One axial slice (305 of 372, counting up from the lowest) of a chest CT acquired at 120 kVp with the STANDARD kernel; the image is 300 mm wide and the slice is 1.25 mm thick.
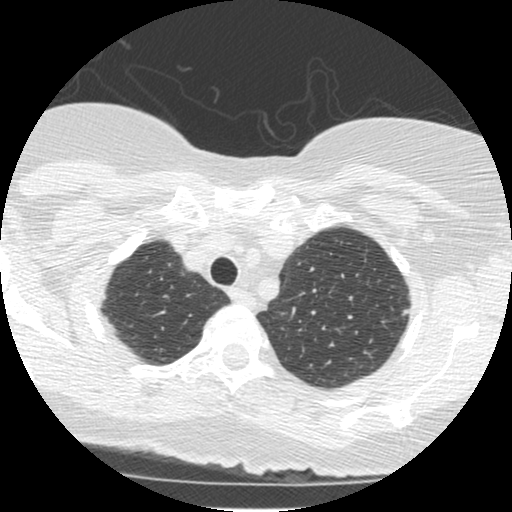
Pulmonary nodule at left=402, top=309, right=409, bottom=316 (box = that reader's outline on this slice), outlined by one of the four readers; longest diameter on this slice 5.8 mm. Ratings by that reader, for the whole nodule: texture 5/5 (solid); margin 4/5; sphericity 3/5 (ovoid); calcification absent; internal structure soft tissue; subtlety 5/5; malignancy likelihood 3/5. Scale key (1–5): texture non-solid→solid, margin indistinct→circumscribed, sphericity linear→round, subtlety extremely subtle→obvious, malignancy likelihood highly unlikely→highly suspicious of cancer. Box edges are in pixels from the top-left corner of the image.